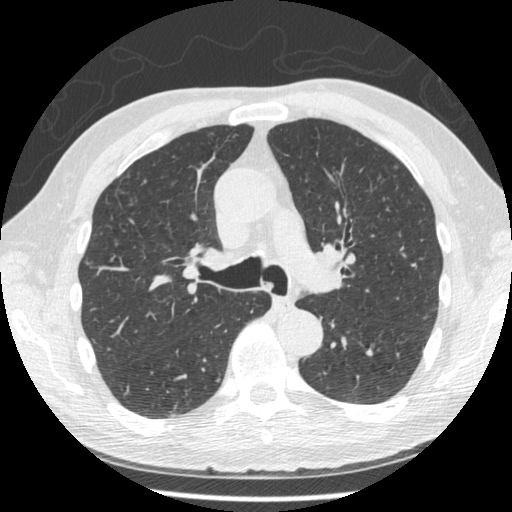
One axial slice (304 of 481, counting up from the lowest) of a chest CT acquired at 120 kVp with the STANDARD kernel; the image is 340 mm wide and the slice is 1.25 mm thick.
Pulmonary nodule, outlined by one of the four readers. Box on this slice left=85, top=258, right=94, bottom=268, that reader's outline on this slice; longest diameter on this slice 8.5 mm. Ratings by that reader, for the whole nodule: texture 4/5; margin 5/5 (circumscribed); sphericity 4/5; calcification absent; internal structure soft tissue; subtlety 4/5; malignancy likelihood 4/5. Scale key (1–5): texture non-solid→solid, margin indistinct→circumscribed, sphericity linear→round, subtlety extremely subtle→obvious, malignancy likelihood highly unlikely→highly suspicious of cancer. Box edges are in pixels from the top-left corner of the image.